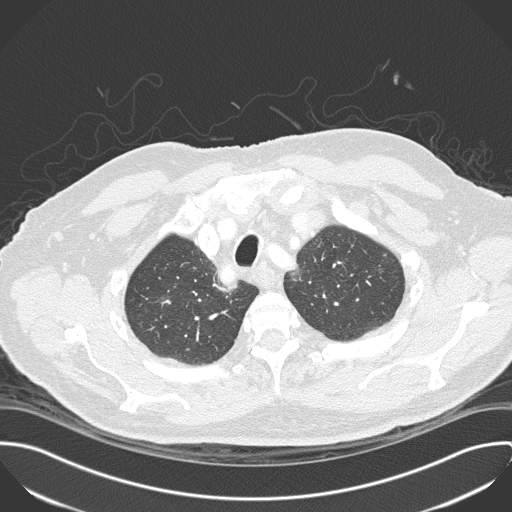
Axial chest CT slice 269 of 330 (counted from the lowest slice); 1.00 mm thick, image width 390 mm. Pulmonary nodule outlined by all four readers; box left=156, top=294, right=171, bottom=306 (the union of the readers' outlines on this slice); median longest diameter on this slice 10.1 mm (readers' outlines 1.7–12.3 mm). Ratings, median across the readers with their spread, for the whole nodule: median texture 1/5 (non-solid) (readers ranged 1/5 (non-solid) to 2/5); margin 2/5 at the median of four readers, spread 1/5 (indistinct) to 4/5; sphericity 4/5 at the median of four readers, spread 3/5 (ovoid) to 5/5 (round); calcification absent from all four readers; internal structure soft tissue from all four readers; median subtlety 3/5 (readers ranged 1–4); malignancy likelihood 3.5/5 at the median of four readers, spread 2–4. Scale key (1–5): texture non-solid→solid, margin indistinct→circumscribed, sphericity linear→round, subtlety extremely subtle→obvious, malignancy likelihood highly unlikely→highly suspicious of cancer. Box edges are in pixels from the top-left corner of the image.
Scan settings: 120 kVp, B45f reconstruction kernel.